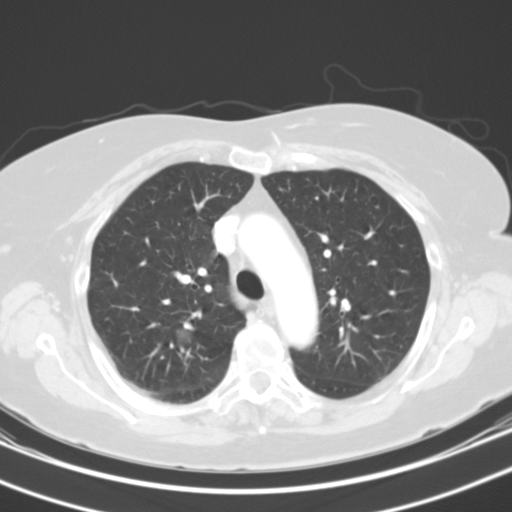
Axial chest CT slice 78 of 109 (counted from the lowest slice); 3.00 mm thick, image width 322 mm. Pulmonary nodule, outlined by all four readers, three of them on this slice. Box on this slice left=177, top=330, right=191, bottom=344, the union of the readers' outlines on this slice; longest diameter on this slice 8.0 mm on average over the three outlines (5.4–10.1 mm). The readers' prevailing ratings and who disagreed, for the whole nodule: texture 5/5 (solid) from all four readers; margin split among the readers: 4/5 (two), 5/5 (circumscribed) (two); most readers (three of four) put sphericity at 4/5, others 5/5 (round) (one); calcification absent, all four readers agreeing; internal structure soft tissue from all four readers; subtlety 5/5 from all four readers; malignancy likelihood 5/5 by two of four readers; the rest gave 3/5 (one), 4/5 (one). Scale key (1–5): texture non-solid→solid, margin indistinct→circumscribed, sphericity linear→round, subtlety extremely subtle→obvious, malignancy likelihood highly unlikely→highly suspicious of cancer. Box edges are in pixels from the top-left corner of the image.
Acquired at 130 kVp and reconstructed with the B31s kernel.